Chest CT, axial plane, 120 kVp, kernel STANDARD. Slice 280/465 from the bottom of the scan; thickness 1.25 mm; image width 300 mm.
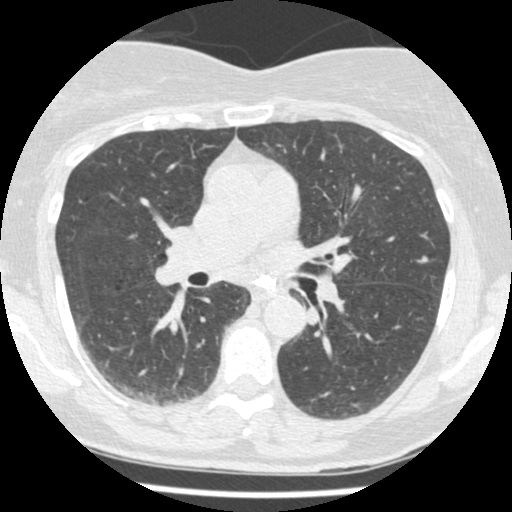
Pulmonary nodule, outlined by all four readers. Box on this slice left=420, top=255, right=428, bottom=264, the union of the readers' outlines on this slice; longest diameter on this slice 5.2 mm on average over the four outlines (4.7–5.9 mm). Ratings, by the readers' most common answer with dissent counted, for the whole nodule: texture 5/5 (solid) from all four readers; margin split among the readers: 4/5 (two), 5/5 (circumscribed) (two); most readers (three of four) put sphericity at 4/5, others 3/5 (ovoid) (one); calcification absent, all four readers agreeing; internal structure soft tissue, all four readers agreeing; subtlety 3/5 by two of four readers; the rest gave 2/5 (one), 4/5 (one); most readers (three of four) put malignancy likelihood at 3/5, others 2/5 (one). Scale key (1–5): texture non-solid→solid, margin indistinct→circumscribed, sphericity linear→round, subtlety extremely subtle→obvious, malignancy likelihood highly unlikely→highly suspicious of cancer. Box edges are in pixels from the top-left corner of the image.